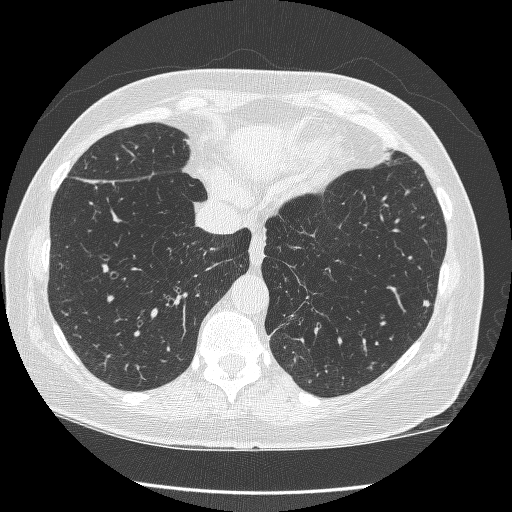
This is axial slice 82 of 246 (slice 1 is the lowest) of a chest CT; the image is 316 mm wide and the slice is 1.25 mm thick. Pulmonary nodule outlined by all four readers; box left=423, top=300, right=431, bottom=308 (the union of the readers' outlines on this slice); median longest diameter on this slice 5.1 mm (readers' outlines 5.0–5.3 mm). Median ratings and the readers' spread, for the whole nodule: texture 5/5 (solid) at the median of four readers, spread 4/5 to 5/5 (solid); margin 4.5/5 at the median of four readers, spread 4/5 to 5/5 (circumscribed); median sphericity 3.5/5 (readers ranged 3/5 (ovoid) to 5/5 (round)); calcification absent, all four readers agreeing; internal structure soft tissue, all four readers agreeing; subtlety 3/5 at the median of four readers, spread 2–4; median malignancy likelihood 2.5/5 (readers ranged 2–3). Scale key (1–5): texture non-solid→solid, margin indistinct→circumscribed, sphericity linear→round, subtlety extremely subtle→obvious, malignancy likelihood highly unlikely→highly suspicious of cancer. Box edges are in pixels from the top-left corner of the image.
Scan settings: 120 kVp, BONE reconstruction kernel.